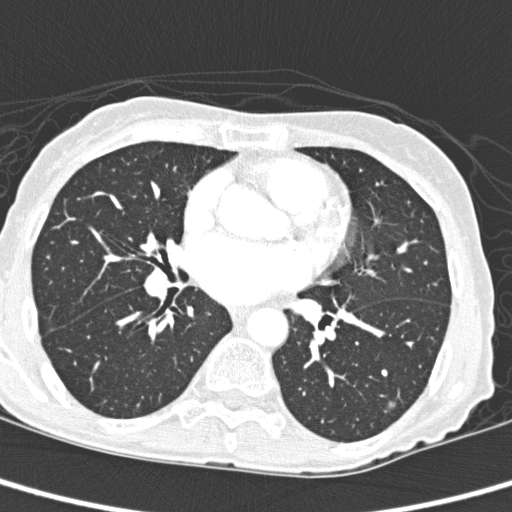
Axial slice 138 of 280 of a chest CT (slice 1 is the lowest), reconstructed with the D kernel at 120 kVp; 1.00 mm slice thickness and 289 mm image width.
Pulmonary nodule, outlined by two of the four readers. Box on this slice left=385, top=401, right=396, bottom=408, the union of the readers' outlines on this slice; longest diameter on this slice 5.6 mm on average over the two outlines (4.6–6.6 mm). The readers' prevailing ratings and who disagreed, for the whole nodule: texture split among the readers: 3/5 (part-solid) (one), 4/5 (one); margin 4/5, both readers agreeing; sphericity split among the readers: 4/5 (one), 5/5 (round) (one); calcification absent, both readers agreeing; internal structure soft tissue, both readers agreeing; subtlety split among the readers: 4/5 (one), 5/5 (one); malignancy likelihood split among the readers: 2/5 (one), 4/5 (one). Scale key (1–5): texture non-solid→solid, margin indistinct→circumscribed, sphericity linear→round, subtlety extremely subtle→obvious, malignancy likelihood highly unlikely→highly suspicious of cancer. Box edges are in pixels from the top-left corner of the image.